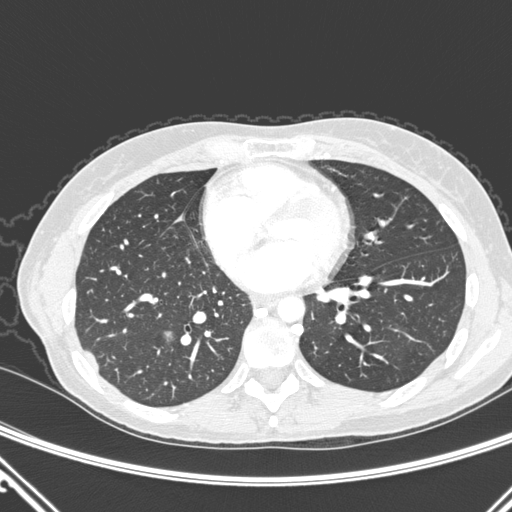
Axial slice 111 of 290 of a chest CT (slice 1 is the lowest), reconstructed with the D kernel at 120 kVp; 1.00 mm slice thickness and 339 mm image width.
Pulmonary nodule, outlined by all four readers. Box on this slice left=164, top=331, right=175, bottom=346, the union of the readers' outlines on this slice; longest diameter on this slice 3.3–10.5 mm across the four outlines. Ratings across the readers, for the whole nodule: texture 5/5 (solid), all four readers agreeing; margin from 4/5 to 5/5 (circumscribed) across the four readers; sphericity from 2/5 to 5/5 (round) across the four readers; calcification absent, all four readers agreeing; internal structure soft tissue from all four readers; subtlety 5/5 from all four readers; malignancy likelihood rated between 3 and 5 out of 5 by the four readers. Scale key (1–5): texture non-solid→solid, margin indistinct→circumscribed, sphericity linear→round, subtlety extremely subtle→obvious, malignancy likelihood highly unlikely→highly suspicious of cancer. Box edges are in pixels from the top-left corner of the image.